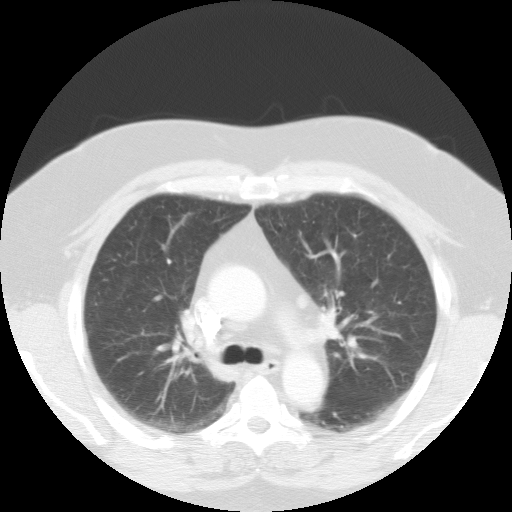
One axial slice (80 of 111, counting up from the lowest) of a chest CT acquired at 135 kVp with the FC01 kernel; the image is 385 mm wide and the slice is 3.00 mm thick.
None of the four readers outlined a nodule of 3 mm or more on this slice.